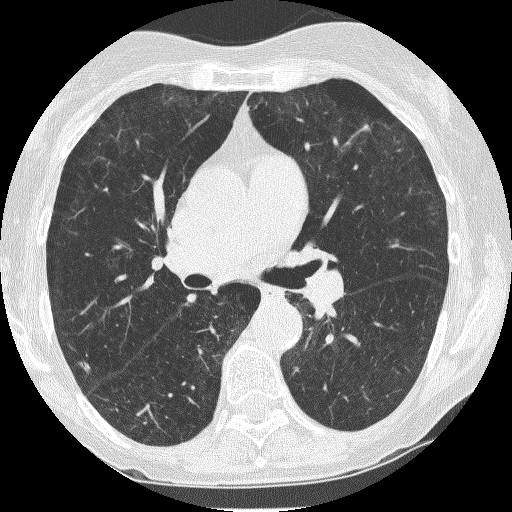
This is axial slice 136 of 235 (slice 1 is the lowest) of a chest CT; the image is 275 mm wide and the slice is 1.25 mm thick. Pulmonary nodule at left=81, top=362, right=91, bottom=373 (box = the union of the readers' outlines on this slice), outlined by three of the four readers; median longest diameter on this slice 6.7 mm (readers' outlines 5.4–6.8 mm). Ratings, median across the readers with their spread, for the whole nodule: texture 5/5 (solid) at the median of three readers, spread 4/5 to 5/5 (solid); margin 4/5 at the median of three readers, spread 3/5 to 5/5 (circumscribed); median sphericity 2/5 (readers ranged 1/5 (linear) to 4/5); calcification absent from all three readers; internal structure soft tissue from all three readers; median subtlety 3/5 (readers ranged 2–4); median malignancy likelihood 2/5 (readers ranged 2–3). Scale key (1–5): texture non-solid→solid, margin indistinct→circumscribed, sphericity linear→round, subtlety extremely subtle→obvious, malignancy likelihood highly unlikely→highly suspicious of cancer. Box edges are in pixels from the top-left corner of the image.
Tube voltage 120 kVp; convolution kernel BONE.